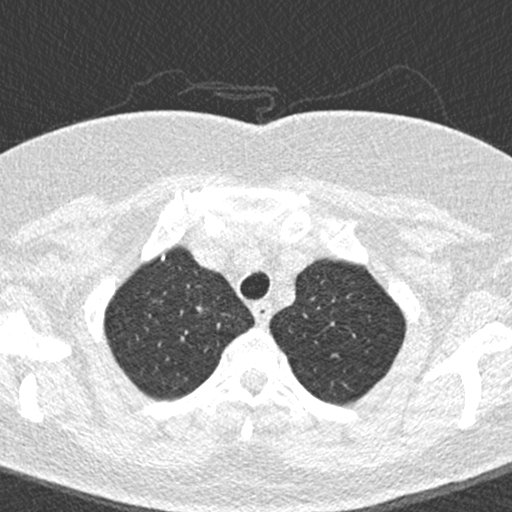
One axial slice (394 of 456, counting up from the lowest) of a chest CT acquired at 120 kVp with the B30f kernel; the image is 286 mm wide and the slice is 0.75 mm thick.
Pulmonary nodule, outlined by one of the four readers. Box on this slice left=161, top=254, right=165, bottom=261, that reader's outline on this slice; longest diameter on this slice 4.1 mm. Ratings by that reader, for the whole nodule: texture 5/5 (solid); margin 5/5 (circumscribed); sphericity 4/5; calcification solid calcification; internal structure soft tissue; subtlety 5/5; malignancy likelihood 1/5. Scale key (1–5): texture non-solid→solid, margin indistinct→circumscribed, sphericity linear→round, subtlety extremely subtle→obvious, malignancy likelihood highly unlikely→highly suspicious of cancer. Box edges are in pixels from the top-left corner of the image.